Axial chest CT slice 159 of 220 (counted from the lowest slice); tube voltage 140 kVp, convolution kernel D; slices 1.00 mm thick, image width 394 mm.
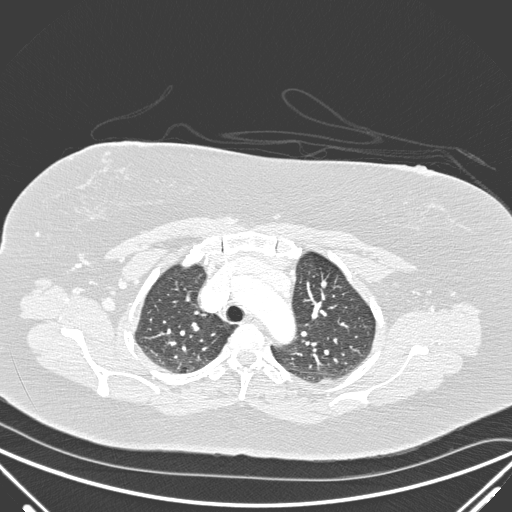
Pulmonary nodule at left=321, top=280, right=327, bottom=288 (box = the union of the readers' outlines on this slice), outlined by all four readers; median longest diameter on this slice 4.8 mm (readers' outlines 4.5–6.6 mm). Median ratings and the readers' spread, for the whole nodule: median texture 5/5 (solid) (readers ranged 4/5 to 5/5 (solid)); margin 4/5 at the median of four readers, spread 3/5 to 5/5 (circumscribed); sphericity 4/5 from all four readers; calcification absent from all four readers; internal structure soft tissue from all four readers; subtlety 4/5 at the median of four readers, spread 2–5; malignancy likelihood 2.5/5 at the median of four readers, spread 2–3. Scale key (1–5): texture non-solid→solid, margin indistinct→circumscribed, sphericity linear→round, subtlety extremely subtle→obvious, malignancy likelihood highly unlikely→highly suspicious of cancer. Box edges are in pixels from the top-left corner of the image.